Chest CT, axial plane, 120 kVp, kernel B30f. Slice 264/493 from the bottom of the scan; thickness 0.75 mm; image width 390 mm.
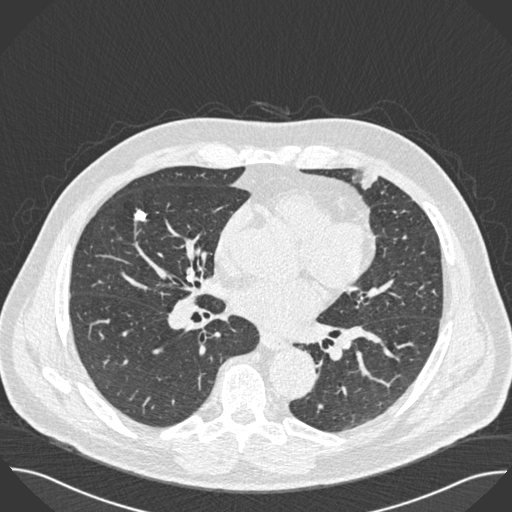
Pulmonary nodule outlined by all four readers; box left=134, top=209, right=147, bottom=222 (the union of the readers' outlines on this slice); longest diameter on this slice 10.1 mm on average over the four outlines (8.9–11.2 mm). The readers' prevailing ratings and who disagreed, for the whole nodule: texture 5/5 (solid) from all four readers; margin 5/5 (circumscribed) by two of four readers; the rest gave 3/5 (one), 4/5 (one); sphericity 3/5 (ovoid) by two of four readers; the rest gave 4/5 (one), 5/5 (round) (one); calcification solid calcification from all four readers; internal structure soft tissue from all four readers; most readers (three of four) put subtlety at 5/5, others 4/5 (one); malignancy likelihood 1/5, all four readers agreeing. Scale key (1–5): texture non-solid→solid, margin indistinct→circumscribed, sphericity linear→round, subtlety extremely subtle→obvious, malignancy likelihood highly unlikely→highly suspicious of cancer. Box edges are in pixels from the top-left corner of the image.